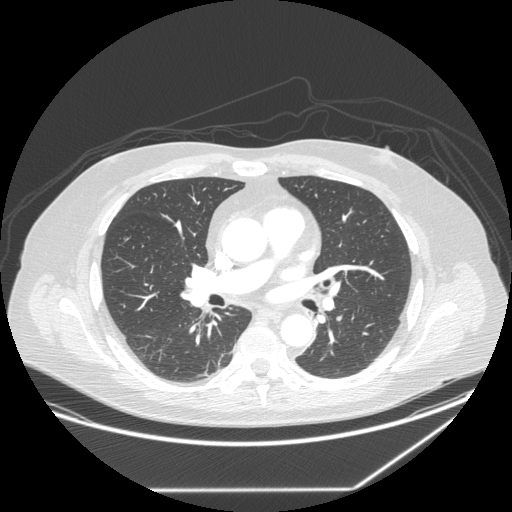
Axial chest CT slice 146 of 258 (counted from the lowest slice); 1.25 mm thick, image width 440 mm. Pulmonary nodule at left=335, top=315, right=342, bottom=321 (box = the union of the readers' outlines on this slice), outlined by three of the four readers; the three outlines give a longest diameter on this slice between 6.2 and 6.9 mm. Ratings across the readers, for the whole nodule: texture 5/5 (solid), all three readers agreeing; margin from 4/5 to 5/5 (circumscribed) across the three readers; sphericity from 3/5 (ovoid) to 4/5 across the three readers; calcification absent, all three readers agreeing; internal structure soft tissue, all three readers agreeing; subtlety from 3/5 to 4/5 across the three readers; malignancy likelihood from 2/5 to 3/5 across the three readers. Scale key (1–5): texture non-solid→solid, margin indistinct→circumscribed, sphericity linear→round, subtlety extremely subtle→obvious, malignancy likelihood highly unlikely→highly suspicious of cancer. Box edges are in pixels from the top-left corner of the image.
Acquired at 120 kVp and reconstructed with the STANDARD kernel.